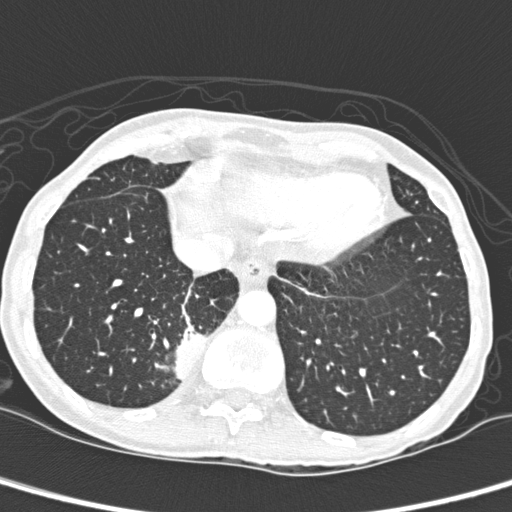
Chest CT, axial plane, 120 kVp, kernel D. Slice 61/280 from the bottom of the scan; thickness 1.00 mm; image width 289 mm.
Pulmonary nodule outlined by two of the four readers; box left=173, top=332, right=208, bottom=381 (the union of the readers' outlines on this slice); the two outlines give a longest diameter on this slice between 28.1 and 30.3 mm. Ratings across the readers, for the whole nodule: texture 5/5 (solid) from both readers; margin 4/5 from both readers; sphericity 3/5 (ovoid) from both readers; calcification absent from both readers; internal structure soft tissue, both readers agreeing; subtlety 5/5, both readers agreeing; malignancy likelihood rated between 2 and 3 out of 5 by the two readers. Scale key (1–5): texture non-solid→solid, margin indistinct→circumscribed, sphericity linear→round, subtlety extremely subtle→obvious, malignancy likelihood highly unlikely→highly suspicious of cancer. Box edges are in pixels from the top-left corner of the image.